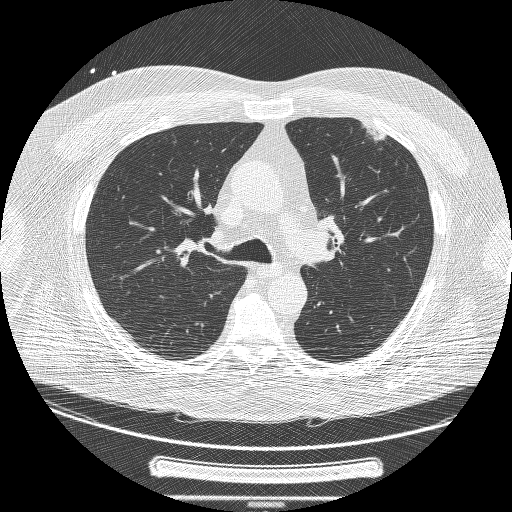
Axial slice 151 of 239 of a chest CT (slice 1 is the lowest), reconstructed with the BONE kernel at 120 kVp; 1.25 mm slice thickness and 407 mm image width.
Pulmonary nodule at left=362, top=124, right=385, bottom=143 (box = the union of the readers' outlines on this slice), outlined by two of the four readers; median longest diameter on this slice 18.5 mm (readers' outlines 15.4–21.6 mm). Ratings, median across the readers with their spread, for the whole nodule: texture 4/5 at the median of two readers, spread 3/5 (part-solid) to 5/5 (solid); margin 2/5 at the median of two readers, spread 1/5 (indistinct) to 3/5; median sphericity 2/5 (readers ranged 1/5 (linear) to 3/5 (ovoid)); calcification absent from both readers; internal structure soft tissue, both readers agreeing; subtlety 5/5, both readers agreeing; malignancy likelihood 5/5 from both readers. Scale key (1–5): texture non-solid→solid, margin indistinct→circumscribed, sphericity linear→round, subtlety extremely subtle→obvious, malignancy likelihood highly unlikely→highly suspicious of cancer. Box edges are in pixels from the top-left corner of the image.